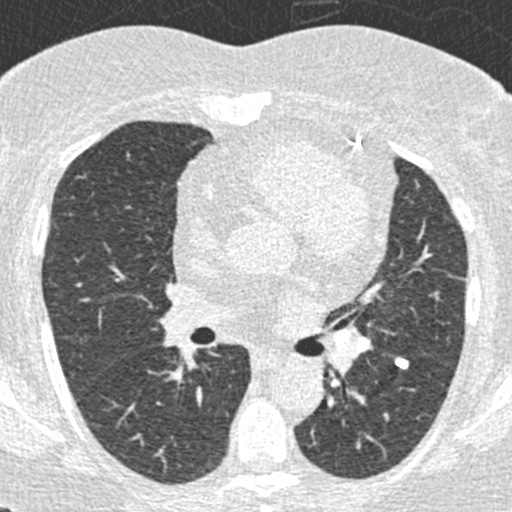
Chest CT, axial plane, 120 kVp, kernel B30f. Slice 267/423 from the bottom of the scan; thickness 0.75 mm; image width 266 mm.
Pulmonary nodule, outlined by all four readers. Box on this slice left=395, top=356, right=410, bottom=369, the union of the readers' outlines on this slice; median longest diameter on this slice 8.0 mm (readers' outlines 7.7–8.4 mm). Ratings, median across the readers with their spread, for the whole nodule: texture 5/5 (solid), all four readers agreeing; margin 5/5 (circumscribed) from all four readers; median sphericity 3.5/5 (readers ranged 3/5 (ovoid) to 5/5 (round)); calcification solid calcification, all four readers agreeing; internal structure soft tissue from all four readers; median subtlety 5/5 (readers ranged 4–5); malignancy likelihood 1/5 from all four readers. Scale key (1–5): texture non-solid→solid, margin indistinct→circumscribed, sphericity linear→round, subtlety extremely subtle→obvious, malignancy likelihood highly unlikely→highly suspicious of cancer. Box edges are in pixels from the top-left corner of the image.